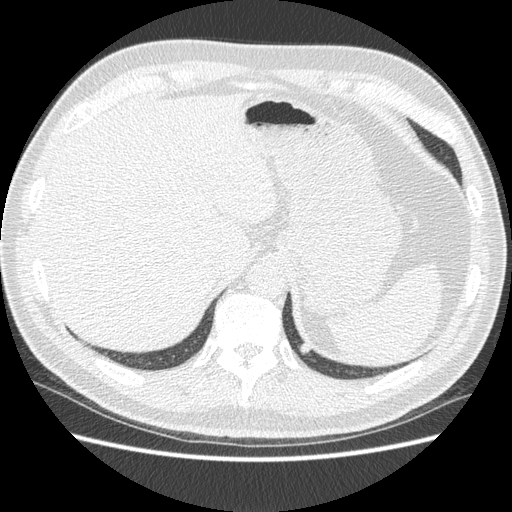
Axial chest CT slice 98 of 477 (counted from the lowest slice); tube voltage 120 kVp, convolution kernel STANDARD; slices 1.25 mm thick, image width 360 mm.
Pulmonary nodule, outlined by all four readers. Box on this slice left=297, top=342, right=311, bottom=355, the union of the readers' outlines on this slice; longest diameter on this slice 8.6 mm on average over the four outlines (7.3–9.6 mm). Ratings, by the readers' most common answer with dissent counted, for the whole nodule: texture 5/5 (solid), all four readers agreeing; margin 4/5 by three of four readers; the rest gave 5/5 (circumscribed) (one); sphericity 3/5 (ovoid) by two of four readers; the rest gave 4/5 (one), 5/5 (round) (one); calcification split among the readers: solid calcification (one), non-central calcification (one), central calcification (one), absent (one); internal structure soft tissue from all four readers; subtlety split among the readers: 3/5 (two), 5/5 (two); malignancy likelihood split among the readers: 1/5 (two), 2/5 (two). Scale key (1–5): texture non-solid→solid, margin indistinct→circumscribed, sphericity linear→round, subtlety extremely subtle→obvious, malignancy likelihood highly unlikely→highly suspicious of cancer. Box edges are in pixels from the top-left corner of the image.